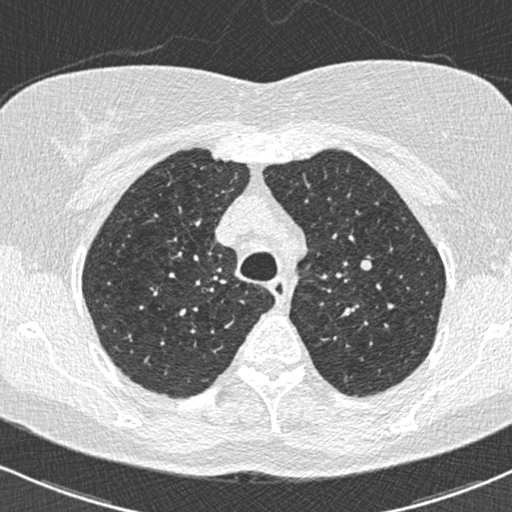
One axial slice (525 of 672, counting up from the lowest) of a chest CT acquired at 120 kVp with the B30f kernel; the image is 311 mm wide and the slice is 0.60 mm thick.
Pulmonary nodule outlined by all four readers; box left=360, top=260, right=372, bottom=271 (the union of the readers' outlines on this slice); longest diameter on this slice 7.9 mm on average over the four outlines (7.6–8.3 mm). The readers' prevailing ratings and who disagreed, for the whole nodule: texture 5/5 (solid), all four readers agreeing; margin 5/5 (circumscribed) by three of four readers; the rest gave 4/5 (one); most readers (three of four) put sphericity at 5/5 (round), others 3/5 (ovoid) (one); calcification absent, all four readers agreeing; internal structure soft tissue from all four readers; subtlety 4/5 by two of four readers; the rest gave 1/5 (one), 5/5 (one); malignancy likelihood 3/5 by three of four readers; the rest gave 2/5 (one). Scale key (1–5): texture non-solid→solid, margin indistinct→circumscribed, sphericity linear→round, subtlety extremely subtle→obvious, malignancy likelihood highly unlikely→highly suspicious of cancer. Box edges are in pixels from the top-left corner of the image.